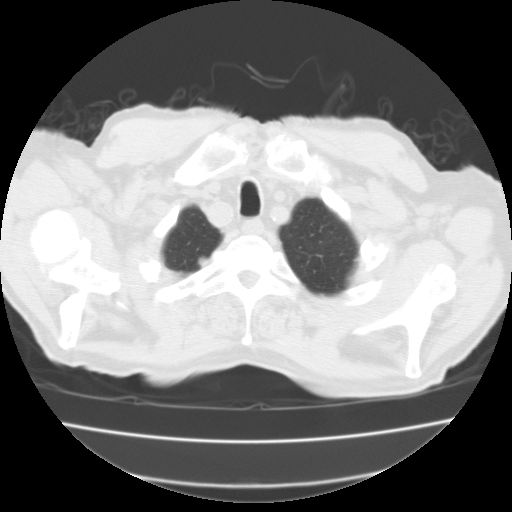
Axial chest CT slice 91 of 111 (counted from the lowest slice); tube voltage 135 kVp, convolution kernel FC01; slices 3.00 mm thick, image width 366 mm.
Pulmonary nodule at left=198, top=257, right=209, bottom=265 (box = the union of the readers' outlines on this slice), outlined by all four readers; median longest diameter on this slice 7.5 mm (readers' outlines 7.1–8.7 mm). Median ratings and the readers' spread, for the whole nodule: texture 5/5 (solid), all four readers agreeing; margin 5/5 (circumscribed) from all four readers; sphericity 4/5 at the median of four readers, spread 4/5 to 5/5 (round); calcification absent from all four readers; internal structure soft tissue, all four readers agreeing; subtlety 5/5 at the median of four readers, spread 3–5; malignancy likelihood 3/5 at the median of four readers, spread 2–4. Scale key (1–5): texture non-solid→solid, margin indistinct→circumscribed, sphericity linear→round, subtlety extremely subtle→obvious, malignancy likelihood highly unlikely→highly suspicious of cancer. Box edges are in pixels from the top-left corner of the image.